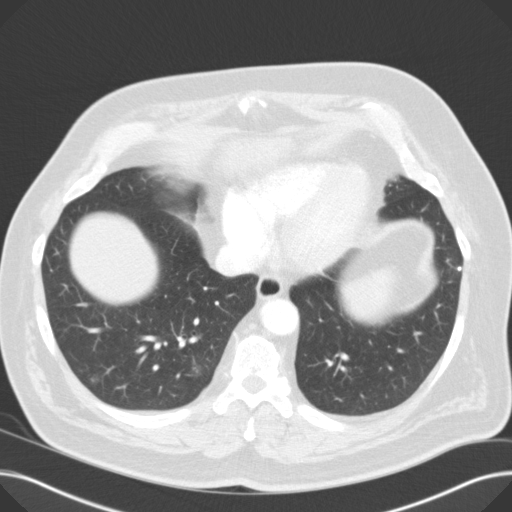
Chest CT, axial plane, 120 kVp, kernel B31f. Slice 48/125 from the bottom of the scan; thickness 3.00 mm; image width 374 mm.
Two pulmonary nodules on this slice, listed from the image's left to its right. (1) Pulmonary nodule, outlined by three of the four readers, one of them on this slice. Box on this slice left=90, top=375, right=99, bottom=384, the one reader's outline on this slice; longest diameter on this slice 7.5 mm. Ratings, median across the readers with their spread, for the whole nodule: texture 5/5 (solid) at the median of three readers, spread 4/5 to 5/5 (solid); median margin 3/5 (readers ranged 3/5 to 4/5); median sphericity 3/5 (ovoid) (readers ranged 3/5 (ovoid) to 4/5); calcification absent from all three readers; internal structure soft tissue, all three readers agreeing; subtlety 4/5 at the median of three readers, spread 4–5; median malignancy likelihood 3/5 (readers ranged 2–3). (2) Pulmonary nodule outlined by three of the four readers, one of them on this slice; box left=193, top=365, right=201, bottom=373 (the one reader's outline on this slice); longest diameter on this slice 7.3 mm. Median ratings and the readers' spread, for the whole nodule: median texture 3/5 (part-solid) (readers ranged 2/5 to 5/5 (solid)); margin 2/5 at the median of three readers, spread 2/5 to 3/5; median sphericity 5/5 (round) (readers ranged 4/5 to 5/5 (round)); calcification absent, all three readers agreeing; internal structure soft tissue, all three readers agreeing; median subtlety 4/5 (readers ranged 3–5); malignancy likelihood 3/5 at the median of three readers, spread 3–4. Scale key (1–5): texture non-solid→solid, margin indistinct→circumscribed, sphericity linear→round, subtlety extremely subtle→obvious, malignancy likelihood highly unlikely→highly suspicious of cancer. Box edges are in pixels from the top-left corner of the image.